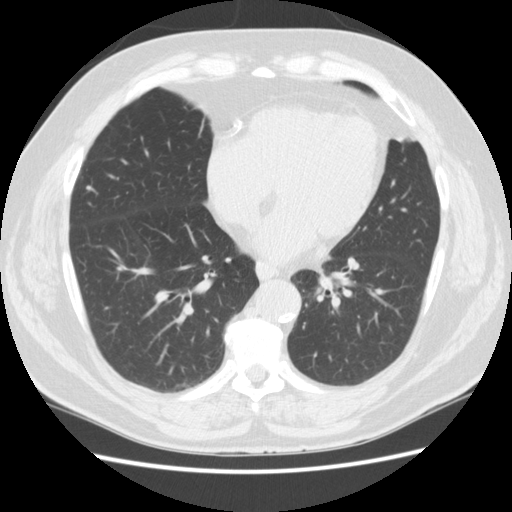
One axial slice (67 of 148, counting up from the lowest) of a chest CT acquired at 120 kVp with the STANDARD kernel; the image is 360 mm wide and the slice is 2.50 mm thick.
Pulmonary nodule, outlined by one of the four readers. Box on this slice left=84, top=183, right=93, bottom=191, that reader's outline on this slice; longest diameter on this slice 7.2 mm. That reader's ratings, for the whole nodule: texture 5/5 (solid); margin 5/5 (circumscribed); sphericity 3/5 (ovoid); calcification absent; internal structure soft tissue; subtlety 4/5; malignancy likelihood 2/5. Scale key (1–5): texture non-solid→solid, margin indistinct→circumscribed, sphericity linear→round, subtlety extremely subtle→obvious, malignancy likelihood highly unlikely→highly suspicious of cancer. Box edges are in pixels from the top-left corner of the image.